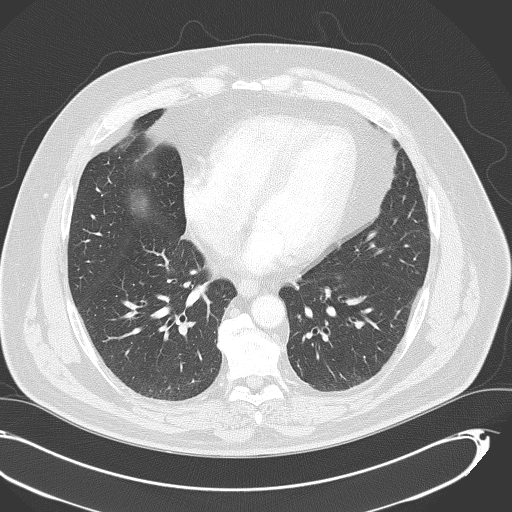
Chest CT, axial plane, 120 kVp, kernel B70f. Slice 161/333 from the bottom of the scan; thickness 2.00 mm; image width 397 mm.
No nodule 3 mm or larger was outlined here by any reader.